One axial slice (86 of 116, counting up from the lowest) of a chest CT acquired at 120 kVp with the B31f kernel; the image is 280 mm wide and the slice is 3.00 mm thick.
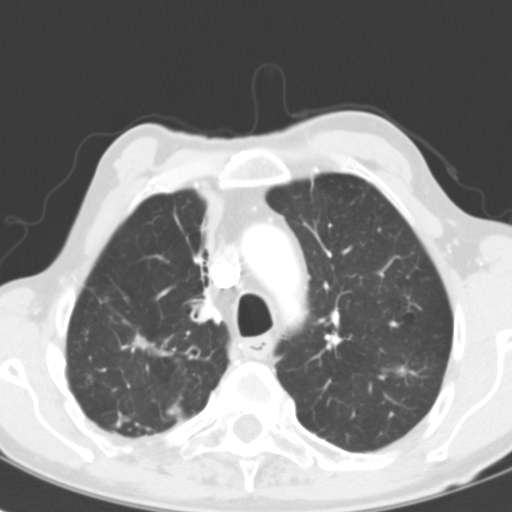
Pulmonary nodule, outlined by all four readers, three of them on this slice. Box on this slice left=391, top=363, right=409, bottom=378, the union of the readers' outlines on this slice; median longest diameter on this slice 9.6 mm (readers' outlines 7.3–10.8 mm). Ratings, median across the readers with their spread, for the whole nodule: median texture 5/5 (solid) (readers ranged 3/5 (part-solid) to 5/5 (solid)); margin 4/5 at the median of four readers, spread 3/5 to 5/5 (circumscribed); sphericity 4/5 at the median of four readers, spread 3/5 (ovoid) to 4/5; calcification absent from all four readers; internal structure: soft tissue (three), air (one); subtlety 5/5 from all four readers; malignancy likelihood 4/5 at the median of four readers, spread 2–5. Scale key (1–5): texture non-solid→solid, margin indistinct→circumscribed, sphericity linear→round, subtlety extremely subtle→obvious, malignancy likelihood highly unlikely→highly suspicious of cancer. Box edges are in pixels from the top-left corner of the image.